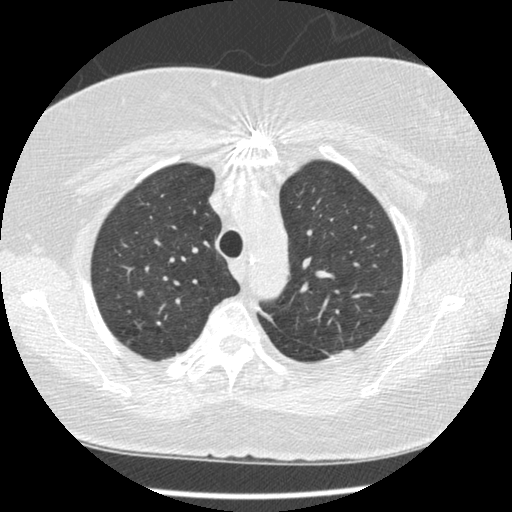
Slice 281/375 of a chest CT, counting up from the lowest; image width 320 mm, slice thickness 1.25 mm. Pulmonary nodule outlined by three of the four readers; box left=156, top=321, right=162, bottom=325 (the union of the readers' outlines on this slice); longest diameter on this slice 3.4 mm on average over the three outlines (2.8–4.2 mm). Ratings, by the readers' most common answer with dissent counted, for the whole nodule: texture 5/5 (solid), all three readers agreeing; margin 5/5 (circumscribed) from all three readers; most readers (two of three) put sphericity at 5/5 (round), others 4/5 (one); calcification solid calcification by two of three readers, absent (one); internal structure soft tissue, all three readers agreeing; most readers (two of three) put subtlety at 4/5, others 5/5 (one); malignancy likelihood 1/5 by two of three readers; the rest gave 2/5 (one). Scale key (1–5): texture non-solid→solid, margin indistinct→circumscribed, sphericity linear→round, subtlety extremely subtle→obvious, malignancy likelihood highly unlikely→highly suspicious of cancer. Box edges are in pixels from the top-left corner of the image.
Tube voltage 120 kVp; convolution kernel STANDARD.